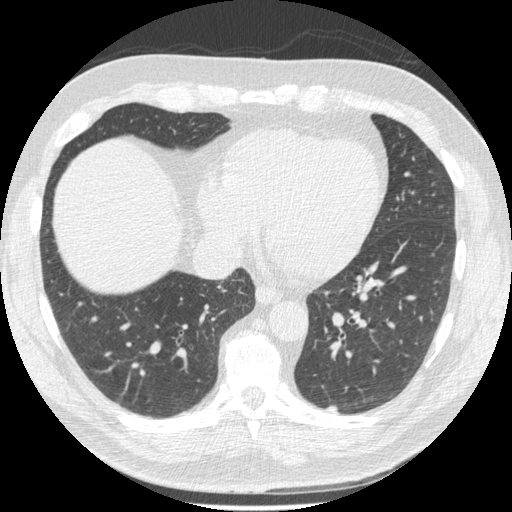
Slice 208/557 of a chest CT, counting up from the lowest; image width 360 mm, slice thickness 1.25 mm. Pulmonary nodule at left=326, top=405, right=338, bottom=412 (box = the union of the readers' outlines on this slice), outlined by two of the four readers; longest diameter on this slice 8.6 mm on average over the two outlines (8.2–8.9 mm). Ratings, by the readers' most common answer with dissent counted, for the whole nodule: texture 5/5 (solid) from both readers; margin 3/5 from both readers; sphericity 3/5 (ovoid) from both readers; calcification absent from both readers; internal structure soft tissue from both readers; subtlety 3/5, both readers agreeing; malignancy likelihood split among the readers: 1/5 (one), 3/5 (one). Scale key (1–5): texture non-solid→solid, margin indistinct→circumscribed, sphericity linear→round, subtlety extremely subtle→obvious, malignancy likelihood highly unlikely→highly suspicious of cancer. Box edges are in pixels from the top-left corner of the image.
Tube voltage 120 kVp; convolution kernel STANDARD.